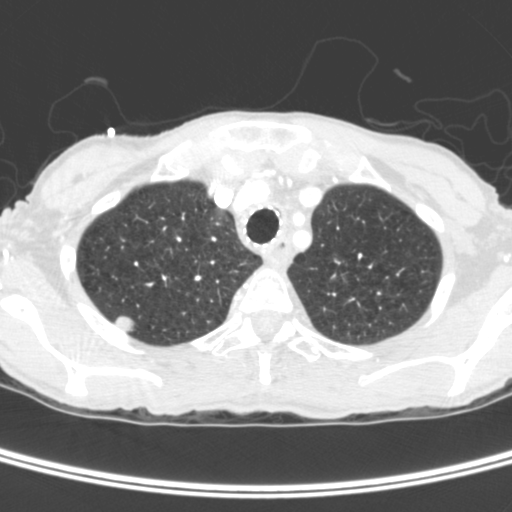
Axial slice 326 of 400 of a chest CT (slice 1 is the lowest), reconstructed with the C kernel at 120 kVp; 1.50 mm slice thickness and 270 mm image width.
Pulmonary nodule outlined by three of the four readers; box left=113, top=314, right=136, bottom=334 (the union of the readers' outlines on this slice); the three outlines give a longest diameter on this slice between 11.1 and 12.7 mm. Ratings across the readers, for the whole nodule: texture from 3/5 (part-solid) to 5/5 (solid) across the three readers; margin 4/5 from all three readers; sphericity from 4/5 to 5/5 (round) across the three readers; calcification absent, all three readers agreeing; internal structure: soft tissue (two), air (one); subtlety 5/5 from all three readers; malignancy likelihood from 4/5 to 5/5 across the three readers. Scale key (1–5): texture non-solid→solid, margin indistinct→circumscribed, sphericity linear→round, subtlety extremely subtle→obvious, malignancy likelihood highly unlikely→highly suspicious of cancer. Box edges are in pixels from the top-left corner of the image.